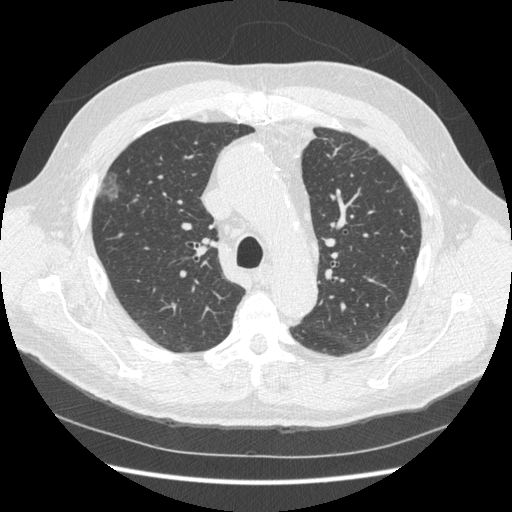
Axial chest CT slice 242 of 369 (counted from the lowest slice); 1.25 mm thick, image width 360 mm. Pulmonary nodule at left=100, top=172, right=122, bottom=203 (box = that reader's outline on this slice), outlined by one of the four readers; longest diameter on this slice 22.5 mm. Ratings by that reader, for the whole nodule: texture 1/5 (non-solid); margin 1/5 (indistinct); sphericity 3/5 (ovoid); calcification absent; internal structure soft tissue; subtlety 3/5; malignancy likelihood 3/5. Scale key (1–5): texture non-solid→solid, margin indistinct→circumscribed, sphericity linear→round, subtlety extremely subtle→obvious, malignancy likelihood highly unlikely→highly suspicious of cancer. Box edges are in pixels from the top-left corner of the image.
Tube voltage 120 kVp; convolution kernel STANDARD.